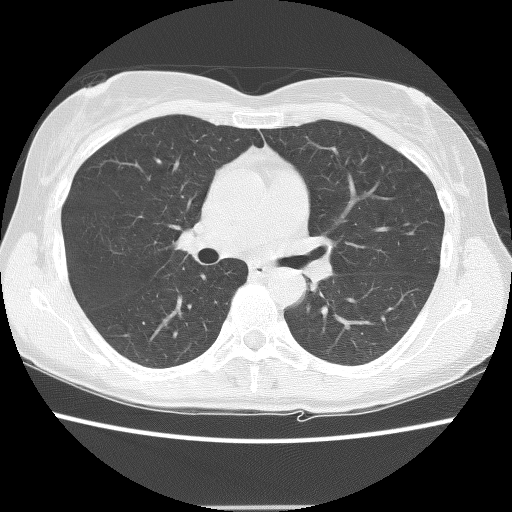
Chest CT, axial plane, 140 kVp, kernel BONE. Slice 77/124 from the bottom of the scan; thickness 2.50 mm; image width 315 mm.
None of the four readers outlined a nodule of 3 mm or more on this slice.